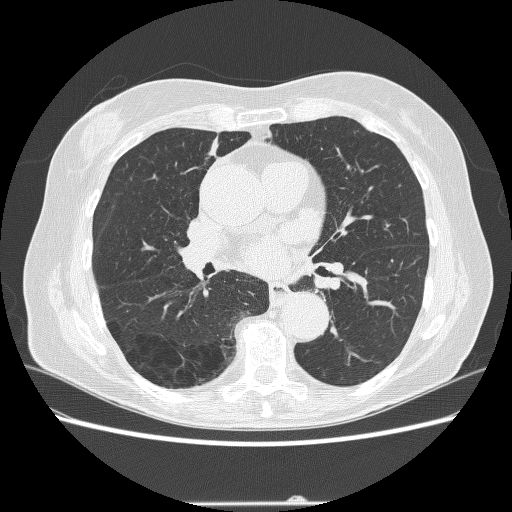
This is axial slice 122 of 246 (slice 1 is the lowest) of a chest CT; the image is 360 mm wide and the slice is 1.25 mm thick. No nodule of 3 mm or larger was outlined by any of the four readers on this slice.
Tube voltage 120 kVp; convolution kernel BONE.